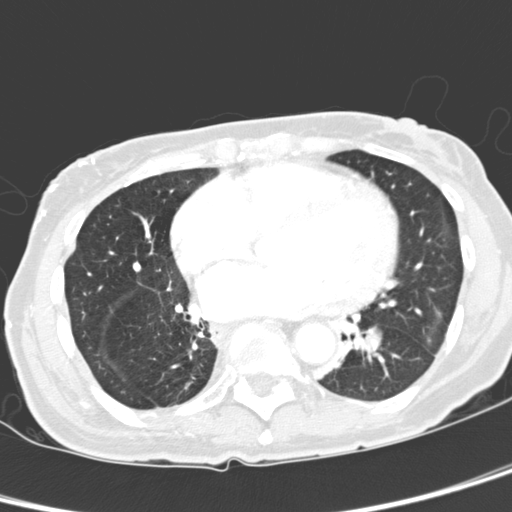
Axial slice 151 of 321 of a chest CT (slice 1 is the lowest), reconstructed with the D kernel at 120 kVp; 2.00 mm slice thickness and 285 mm image width.
Pulmonary nodule, outlined by all four readers. Box on this slice left=361, top=326, right=383, bottom=352, the union of the readers' outlines on this slice; median longest diameter on this slice 12.8 mm (readers' outlines 12.4–14.6 mm). Median ratings and the readers' spread, for the whole nodule: texture 4.5/5 at the median of four readers, spread 4/5 to 5/5 (solid); margin 4.5/5 at the median of four readers, spread 3/5 to 5/5 (circumscribed); median sphericity 5/5 (round) (readers ranged 4/5 to 5/5 (round)); calcification absent, all four readers agreeing; internal structure soft tissue from all four readers; subtlety 5/5 at the median of four readers, spread 4–5; malignancy likelihood 4/5 at the median of four readers, spread 2–5. Scale key (1–5): texture non-solid→solid, margin indistinct→circumscribed, sphericity linear→round, subtlety extremely subtle→obvious, malignancy likelihood highly unlikely→highly suspicious of cancer. Box edges are in pixels from the top-left corner of the image.